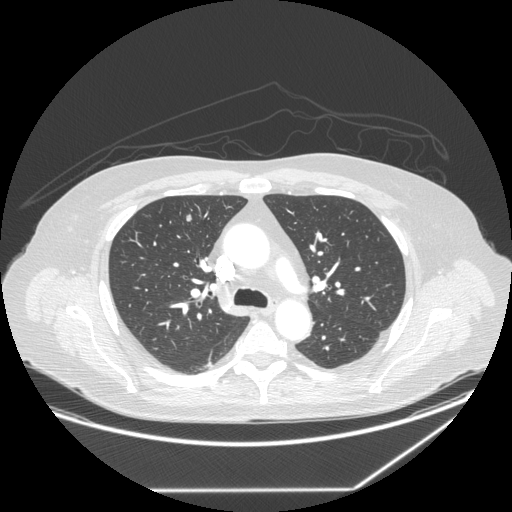
One axial slice (172 of 258, counting up from the lowest) of a chest CT acquired at 120 kVp with the STANDARD kernel; the image is 440 mm wide and the slice is 1.25 mm thick.
Pulmonary nodule at left=186, top=214, right=192, bottom=222 (box = the union of the readers' outlines on this slice), outlined by all four readers; median longest diameter on this slice 7.1 mm (readers' outlines 6.2–7.7 mm). Ratings, median across the readers with their spread, for the whole nodule: texture 5/5 (solid), all four readers agreeing; margin 5/5 (circumscribed) at the median of four readers, spread 4/5 to 5/5 (circumscribed); sphericity 3/5 (ovoid) at the median of four readers, spread 3/5 (ovoid) to 5/5 (round); calcification absent, all four readers agreeing; internal structure soft tissue, all four readers agreeing; subtlety 4.5/5 at the median of four readers, spread 3–5; malignancy likelihood 3/5 at the median of four readers, spread 2–4. Scale key (1–5): texture non-solid→solid, margin indistinct→circumscribed, sphericity linear→round, subtlety extremely subtle→obvious, malignancy likelihood highly unlikely→highly suspicious of cancer. Box edges are in pixels from the top-left corner of the image.